One axial slice (303 of 636, counting up from the lowest) of a chest CT acquired at 120 kVp with the B30f kernel; the image is 353 mm wide and the slice is 0.60 mm thick.
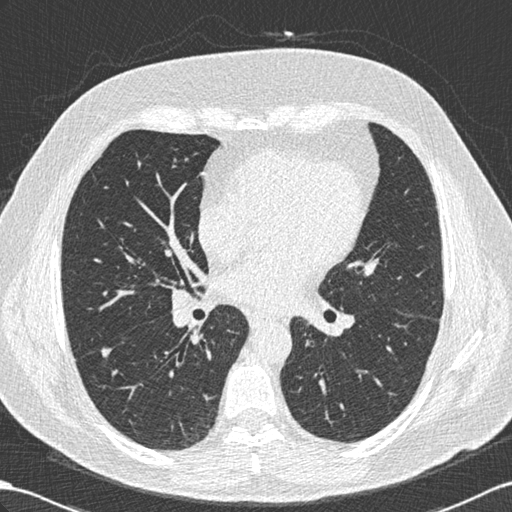
Pulmonary nodule at left=100, top=345, right=113, bottom=359 (box = the union of the readers' outlines on this slice), outlined by all four readers; median longest diameter on this slice 8.8 mm (readers' outlines 6.9–9.9 mm). Ratings, median across the readers with their spread, for the whole nodule: median texture 5/5 (solid) (readers ranged 4/5 to 5/5 (solid)); margin 4/5 at the median of four readers, spread 3/5 to 5/5 (circumscribed); sphericity 3/5 (ovoid), all four readers agreeing; calcification absent from all four readers; internal structure soft tissue from all four readers; median subtlety 4/5 (readers ranged 3–5); malignancy likelihood 3/5, all four readers agreeing. Scale key (1–5): texture non-solid→solid, margin indistinct→circumscribed, sphericity linear→round, subtlety extremely subtle→obvious, malignancy likelihood highly unlikely→highly suspicious of cancer. Box edges are in pixels from the top-left corner of the image.